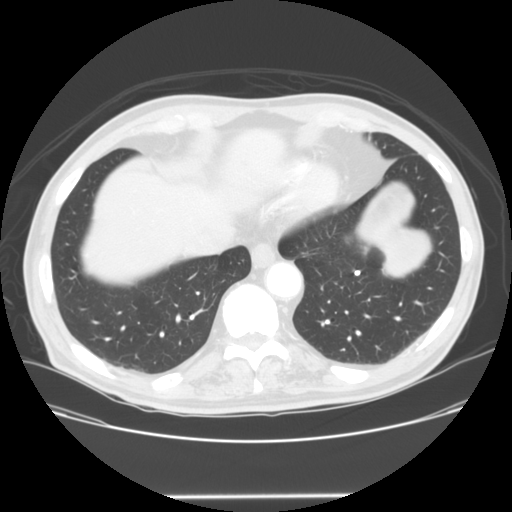
Axial slice 36 of 128 of a chest CT (slice 1 is the lowest), reconstructed with the STANDARD kernel at 120 kVp; 2.50 mm slice thickness and 380 mm image width.
Pulmonary nodule outlined by two of the four readers; box left=354, top=270, right=361, bottom=276 (the union of the readers' outlines on this slice); longest diameter on this slice 5.0 mm on average over the two outlines (4.2–5.8 mm). Ratings, by the readers' most common answer with dissent counted, for the whole nodule: texture 5/5 (solid), both readers agreeing; margin 5/5 (circumscribed), both readers agreeing; sphericity split among the readers: 2/5 (one), 5/5 (round) (one); calcification solid calcification from both readers; internal structure soft tissue from both readers; subtlety 5/5 from both readers; malignancy likelihood 1/5 from both readers. Scale key (1–5): texture non-solid→solid, margin indistinct→circumscribed, sphericity linear→round, subtlety extremely subtle→obvious, malignancy likelihood highly unlikely→highly suspicious of cancer. Box edges are in pixels from the top-left corner of the image.